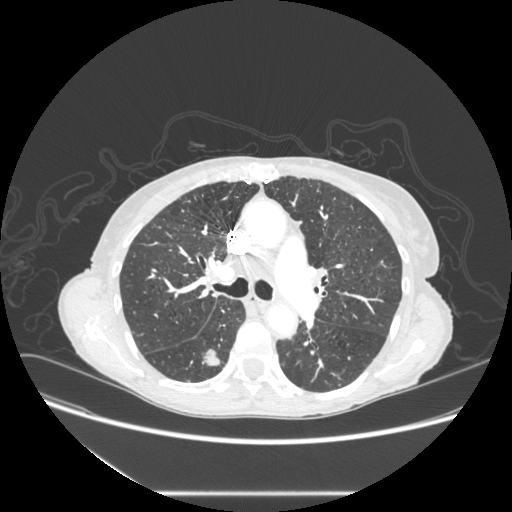
One axial slice (185 of 289, counting up from the lowest) of a chest CT acquired at 120 kVp with the STANDARD kernel; the image is 391 mm wide and the slice is 1.25 mm thick.
Pulmonary nodule at left=202, top=347, right=221, bottom=366 (box = the union of the readers' outlines on this slice), outlined by all four readers; median longest diameter on this slice 14.8 mm (readers' outlines 14.1–16.1 mm). Ratings, median across the readers with their spread, for the whole nodule: texture 4.5/5 at the median of four readers, spread 4/5 to 5/5 (solid); margin 4/5, all four readers agreeing; median sphericity 3/5 (ovoid) (readers ranged 3/5 (ovoid) to 5/5 (round)); calcification absent from all four readers; internal structure soft tissue, all four readers agreeing; median subtlety 5/5 (readers ranged 4–5); median malignancy likelihood 4.5/5 (readers ranged 3–5). Scale key (1–5): texture non-solid→solid, margin indistinct→circumscribed, sphericity linear→round, subtlety extremely subtle→obvious, malignancy likelihood highly unlikely→highly suspicious of cancer. Box edges are in pixels from the top-left corner of the image.